Chest CT, axial plane, 120 kVp, kernel B30f. Slice 298/529 from the bottom of the scan; thickness 0.75 mm; image width 360 mm.
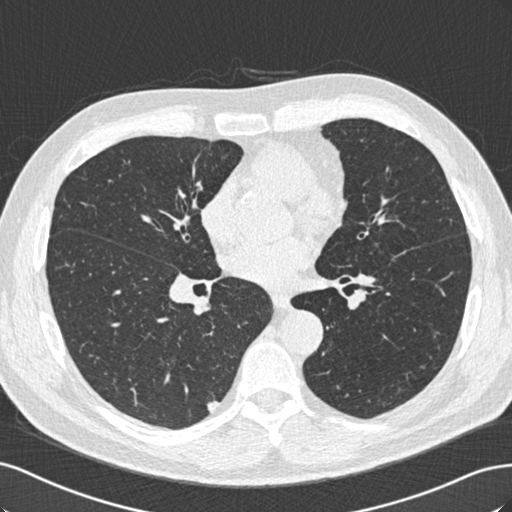
Pulmonary nodule outlined by all four readers; box left=207, top=401, right=219, bottom=413 (the union of the readers' outlines on this slice); the four outlines give a longest diameter on this slice between 8.6 and 10.1 mm. Ratings across the readers, for the whole nodule: texture 5/5 (solid), all four readers agreeing; margin from 4/5 to 5/5 (circumscribed) across the four readers; sphericity from 3/5 (ovoid) to 5/5 (round) across the four readers; calcification absent from all four readers; internal structure soft tissue, all four readers agreeing; subtlety from 3/5 to 5/5 across the four readers; malignancy likelihood rated between 2 and 5 out of 5 by the four readers. Scale key (1–5): texture non-solid→solid, margin indistinct→circumscribed, sphericity linear→round, subtlety extremely subtle→obvious, malignancy likelihood highly unlikely→highly suspicious of cancer. Box edges are in pixels from the top-left corner of the image.